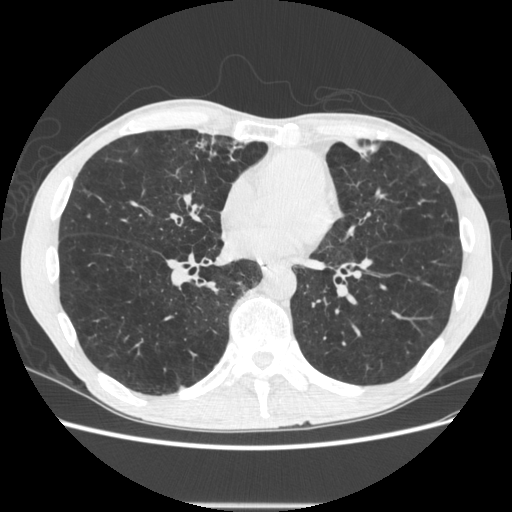
Axial slice 265 of 605 of a chest CT (slice 1 is the lowest), reconstructed with the STANDARD kernel at 120 kVp; 1.25 mm slice thickness and 360 mm image width.
Pulmonary nodule at left=177, top=385, right=185, bottom=392 (box = the union of the readers' outlines on this slice), outlined by two of the four readers; the two outlines give a longest diameter on this slice between 5.1 and 6.0 mm. Ratings across the readers, for the whole nodule: texture 5/5 (solid), both readers agreeing; margin 5/5 (circumscribed), both readers agreeing; sphericity from 3/5 (ovoid) to 4/5 across the two readers; calcification absent, both readers agreeing; internal structure soft tissue, both readers agreeing; subtlety 4/5, both readers agreeing; malignancy likelihood 3/5 from both readers. Scale key (1–5): texture non-solid→solid, margin indistinct→circumscribed, sphericity linear→round, subtlety extremely subtle→obvious, malignancy likelihood highly unlikely→highly suspicious of cancer. Box edges are in pixels from the top-left corner of the image.